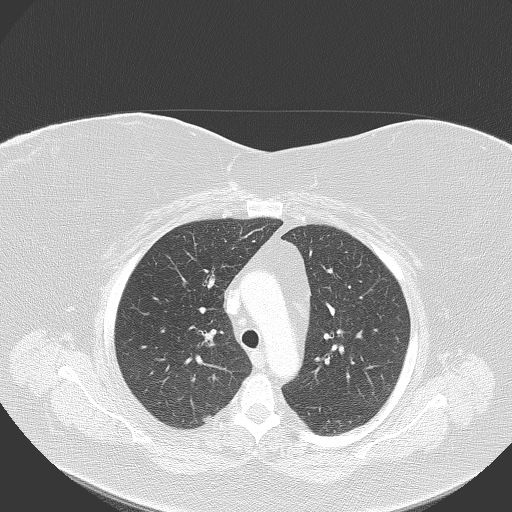
Slice 242/320 of a chest CT, counting up from the lowest; image width 393 mm, slice thickness 2.00 mm. Pulmonary nodule outlined by two of the four readers; box left=201, top=414, right=212, bottom=423 (the union of the readers' outlines on this slice); median longest diameter on this slice 8.9 mm (readers' outlines 8.2–9.6 mm). Ratings, median across the readers with their spread, for the whole nodule: median texture 2.5/5 (readers ranged 1/5 (non-solid) to 4/5); margin 2.5/5 at the median of two readers, spread 2/5 to 3/5; median sphericity 4/5 (readers ranged 3/5 (ovoid) to 5/5 (round)); calcification absent, both readers agreeing; internal structure soft tissue, both readers agreeing; median subtlety 2/5 (readers ranged 1–3); median malignancy likelihood 2.5/5 (readers ranged 2–3). Scale key (1–5): texture non-solid→solid, margin indistinct→circumscribed, sphericity linear→round, subtlety extremely subtle→obvious, malignancy likelihood highly unlikely→highly suspicious of cancer. Box edges are in pixels from the top-left corner of the image.
Tube voltage 120 kVp; convolution kernel B70f.